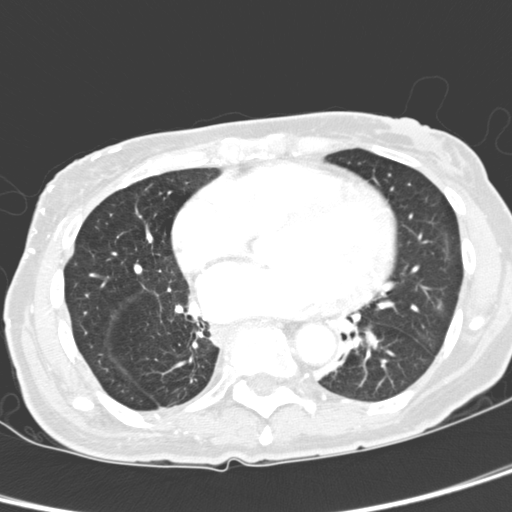
Slice 153/321 of a chest CT, counting up from the lowest; image width 285 mm, slice thickness 2.00 mm. Pulmonary nodule outlined by all four readers, three of them on this slice; box left=365, top=330, right=374, bottom=345 (the union of the readers' outlines on this slice); longest diameter on this slice 8.0 mm on average over the three outlines (6.3–8.8 mm). The readers' prevailing ratings and who disagreed, for the whole nodule: texture split among the readers: 4/5 (two), 5/5 (solid) (two); margin 5/5 (circumscribed) by two of four readers; the rest gave 3/5 (one), 4/5 (one); sphericity 5/5 (round) by three of four readers; the rest gave 4/5 (one); calcification absent from all four readers; internal structure soft tissue from all four readers; subtlety 5/5 by three of four readers; the rest gave 4/5 (one); malignancy likelihood 5/5 by two of four readers; the rest gave 2/5 (one), 3/5 (one). Scale key (1–5): texture non-solid→solid, margin indistinct→circumscribed, sphericity linear→round, subtlety extremely subtle→obvious, malignancy likelihood highly unlikely→highly suspicious of cancer. Box edges are in pixels from the top-left corner of the image.
Scan settings: 120 kVp, D reconstruction kernel.